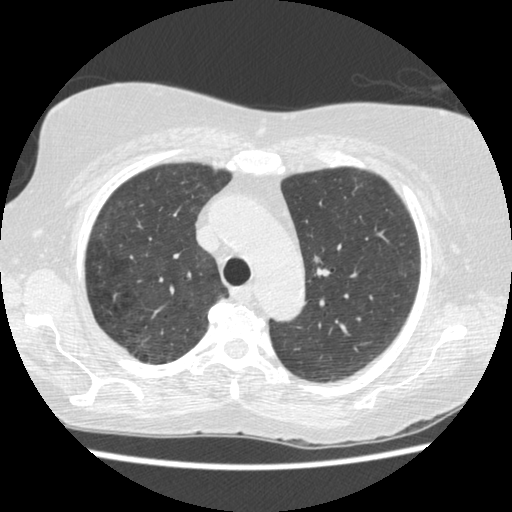
One axial slice (305 of 413, counting up from the lowest) of a chest CT acquired at 120 kVp with the STANDARD kernel; the image is 320 mm wide and the slice is 1.25 mm thick.
Pulmonary nodule outlined by two of the four readers; box left=312, top=256, right=320, bottom=263 (the union of the readers' outlines on this slice); the two outlines give a longest diameter on this slice between 4.0 and 5.9 mm. The readers' ratings, as ranges where they differ, for the whole nodule: texture 5/5 (solid) from both readers; margin from 3/5 to 5/5 (circumscribed) across the two readers; sphericity from 4/5 to 5/5 (round) across the two readers; calcification absent, both readers agreeing; internal structure soft tissue, both readers agreeing; subtlety 2–3/5 (the readers disagree); malignancy likelihood rated between 3 and 4 out of 5 by the two readers. Scale key (1–5): texture non-solid→solid, margin indistinct→circumscribed, sphericity linear→round, subtlety extremely subtle→obvious, malignancy likelihood highly unlikely→highly suspicious of cancer. Box edges are in pixels from the top-left corner of the image.